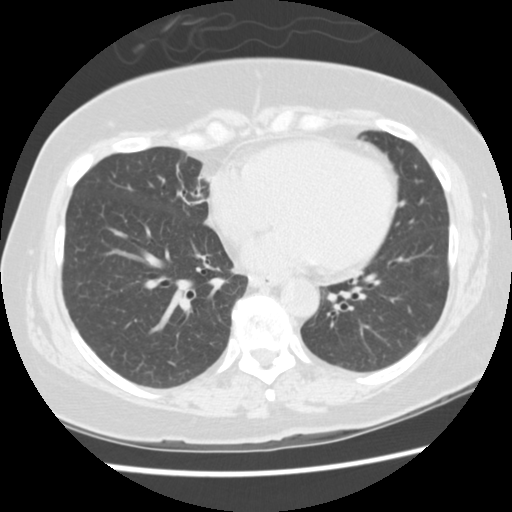
Axial slice 50 of 145 of a chest CT (slice 1 is the lowest), reconstructed with the STANDARD kernel at 120 kVp; 2.50 mm slice thickness and 320 mm image width.
Pulmonary nodule outlined by one of the four readers; box left=416, top=335, right=421, bottom=340 (that reader's outline on this slice); longest diameter on this slice 3.6 mm. Ratings by that reader, for the whole nodule: texture 1/5 (non-solid); margin 1/5 (indistinct); sphericity 3/5 (ovoid); calcification absent; internal structure soft tissue; subtlety 5/5; malignancy likelihood 2/5. Scale key (1–5): texture non-solid→solid, margin indistinct→circumscribed, sphericity linear→round, subtlety extremely subtle→obvious, malignancy likelihood highly unlikely→highly suspicious of cancer. Box edges are in pixels from the top-left corner of the image.